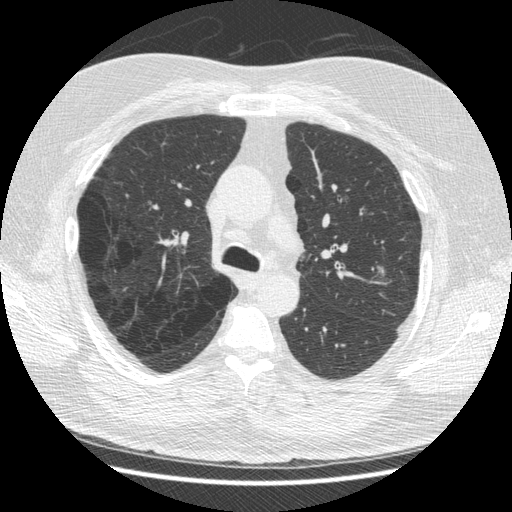
One axial slice (316 of 487, counting up from the lowest) of a chest CT acquired at 120 kVp with the STANDARD kernel; the image is 360 mm wide and the slice is 1.25 mm thick.
Pulmonary nodule at left=377, top=266, right=385, bottom=278 (box = the union of the readers' outlines on this slice), outlined by two of the four readers; median longest diameter on this slice 9.2 mm (readers' outlines 9.1–9.2 mm). Median ratings and the readers' spread, for the whole nodule: texture 3.5/5 at the median of two readers, spread 3/5 (part-solid) to 4/5; margin 3/5 at the median of two readers, spread 2/5 to 4/5; sphericity 3/5 (ovoid), both readers agreeing; calcification absent, both readers agreeing; internal structure soft tissue from both readers; subtlety 2.5/5 at the median of two readers, spread 2–3; malignancy likelihood 3.5/5 at the median of two readers, spread 3–4. Scale key (1–5): texture non-solid→solid, margin indistinct→circumscribed, sphericity linear→round, subtlety extremely subtle→obvious, malignancy likelihood highly unlikely→highly suspicious of cancer. Box edges are in pixels from the top-left corner of the image.